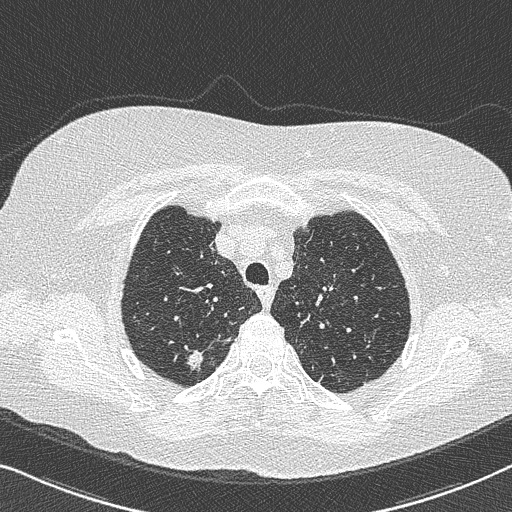
Axial chest CT slice 591 of 733 (counted from the lowest slice); tube voltage 120 kVp, convolution kernel B50f; slices 0.60 mm thick, image width 326 mm.
Pulmonary nodule outlined by all four readers; box left=185, top=349, right=207, bottom=374 (the union of the readers' outlines on this slice); longest diameter on this slice 14.9 mm on average over the four outlines (11.9–18.4 mm). The readers' prevailing ratings and who disagreed, for the whole nodule: texture 5/5 (solid) by three of four readers; the rest gave 4/5 (one); margin 3/5 by two of four readers; the rest gave 1/5 (indistinct) (one), 4/5 (one); sphericity 3/5 (ovoid) by two of four readers; the rest gave 2/5 (one), 5/5 (round) (one); calcification absent, all four readers agreeing; internal structure soft tissue from all four readers; subtlety 5/5 by three of four readers; the rest gave 4/5 (one); malignancy likelihood 4/5 by three of four readers; the rest gave 5/5 (one). Scale key (1–5): texture non-solid→solid, margin indistinct→circumscribed, sphericity linear→round, subtlety extremely subtle→obvious, malignancy likelihood highly unlikely→highly suspicious of cancer. Box edges are in pixels from the top-left corner of the image.